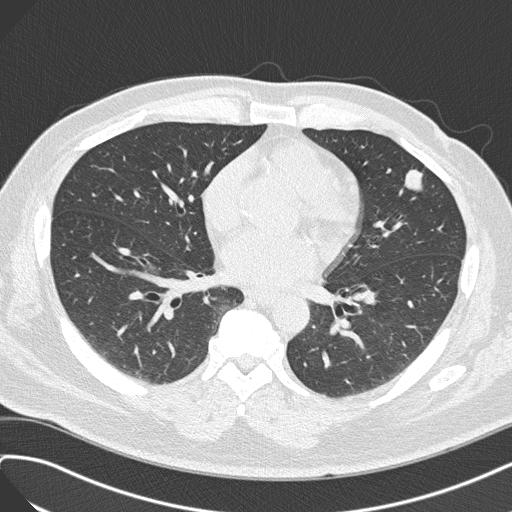
Axial chest CT slice 151 of 308 (counted from the lowest slice); tube voltage 120 kVp, convolution kernel B45f; slices 1.00 mm thick, image width 360 mm.
Pulmonary nodule outlined by all four readers; box left=404, top=169, right=423, bottom=193 (the union of the readers' outlines on this slice); longest diameter on this slice 17.7 mm on average over the four outlines (16.4–18.9 mm). Ratings, by the readers' most common answer with dissent counted, for the whole nodule: texture 5/5 (solid) from all four readers; margin split among the readers: 4/5 (two), 5/5 (circumscribed) (two); sphericity split among the readers: 3/5 (ovoid) (two), 5/5 (round) (two); calcification absent, all four readers agreeing; internal structure soft tissue from all four readers; subtlety 5/5 from all four readers; malignancy likelihood 3/5 by two of four readers; the rest gave 4/5 (one), 5/5 (one). Scale key (1–5): texture non-solid→solid, margin indistinct→circumscribed, sphericity linear→round, subtlety extremely subtle→obvious, malignancy likelihood highly unlikely→highly suspicious of cancer. Box edges are in pixels from the top-left corner of the image.